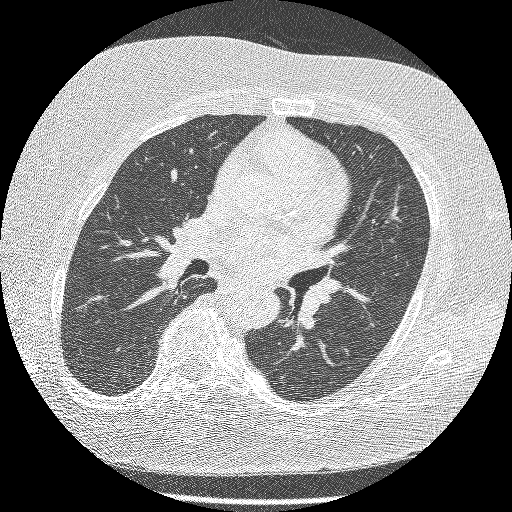
Axial chest CT slice 115 of 195 (counted from the lowest slice); tube voltage 120 kVp, convolution kernel BONE; slices 1.25 mm thick, image width 330 mm.
No nodule 3 mm or larger was outlined here by any reader.